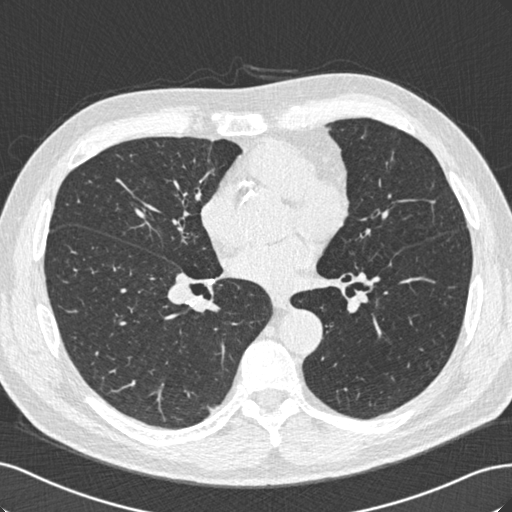
Axial chest CT slice 294 of 529 (counted from the lowest slice); 0.75 mm thick, image width 360 mm. Pulmonary nodule, outlined by all four readers, three of them on this slice. Box on this slice left=208, top=406, right=217, bottom=413, the union of the readers' outlines on this slice; longest diameter on this slice 6.1 mm on average over the three outlines (6.0–6.3 mm). Ratings, by the readers' most common answer with dissent counted, for the whole nodule: texture 5/5 (solid) from all four readers; most readers (three of four) put margin at 5/5 (circumscribed), others 4/5 (one); sphericity 5/5 (round) by two of four readers; the rest gave 3/5 (ovoid) (one), 4/5 (one); calcification absent, all four readers agreeing; internal structure soft tissue from all four readers; subtlety 5/5 by two of four readers; the rest gave 3/5 (one), 4/5 (one); malignancy likelihood 3/5 by two of four readers; the rest gave 2/5 (one), 5/5 (one). Scale key (1–5): texture non-solid→solid, margin indistinct→circumscribed, sphericity linear→round, subtlety extremely subtle→obvious, malignancy likelihood highly unlikely→highly suspicious of cancer. Box edges are in pixels from the top-left corner of the image.
Scan settings: 120 kVp, B30f reconstruction kernel.